Axial slice 157 of 240 of a chest CT (slice 1 is the lowest), reconstructed with the BONE kernel at 120 kVp; 1.25 mm slice thickness and 360 mm image width.
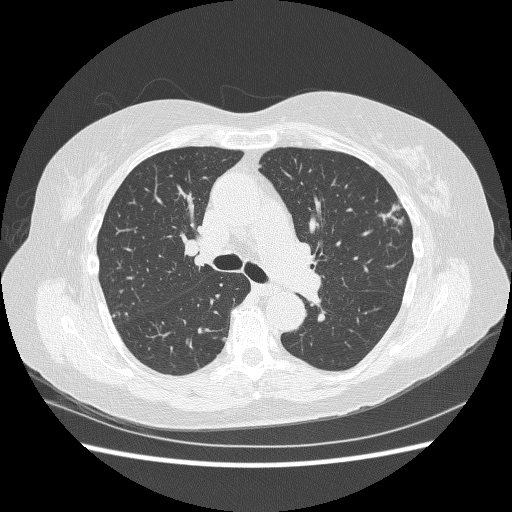
Pulmonary nodule outlined by two of the four readers; box left=222, top=337, right=227, bottom=341 (the union of the readers' outlines on this slice); longest diameter on this slice 3.8 mm across the two outlines. Ratings across the readers, for the whole nodule: texture from 4/5 to 5/5 (solid) across the two readers; margin 4/5, both readers agreeing; sphericity from 4/5 to 5/5 (round) across the two readers; calcification absent, both readers agreeing; internal structure soft tissue, both readers agreeing; subtlety 2–3/5 (the readers disagree); malignancy likelihood 3/5, both readers agreeing. Scale key (1–5): texture non-solid→solid, margin indistinct→circumscribed, sphericity linear→round, subtlety extremely subtle→obvious, malignancy likelihood highly unlikely→highly suspicious of cancer. Box edges are in pixels from the top-left corner of the image.